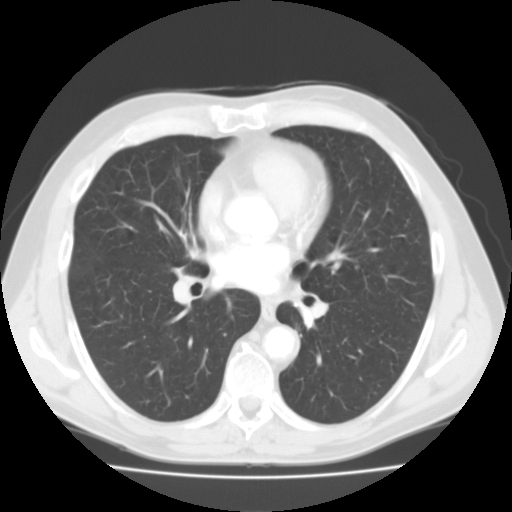
Axial slice 58 of 109 of a chest CT (slice 1 is the lowest), reconstructed with the FC01 kernel at 135 kVp; 3.00 mm slice thickness and 369 mm image width.
Pulmonary nodule outlined by one of the four readers; box left=356, top=265, right=359, bottom=269 (that reader's outline on this slice); longest diameter on this slice 3.2 mm. That reader's ratings, for the whole nodule: texture 5/5 (solid); margin 5/5 (circumscribed); sphericity 4/5; calcification absent; internal structure soft tissue; subtlety 3/5; malignancy likelihood 1/5. Scale key (1–5): texture non-solid→solid, margin indistinct→circumscribed, sphericity linear→round, subtlety extremely subtle→obvious, malignancy likelihood highly unlikely→highly suspicious of cancer. Box edges are in pixels from the top-left corner of the image.